Chest CT, axial plane, 130 kVp, kernel B31s. Slice 82/127 from the bottom of the scan; thickness 3.00 mm; image width 342 mm.
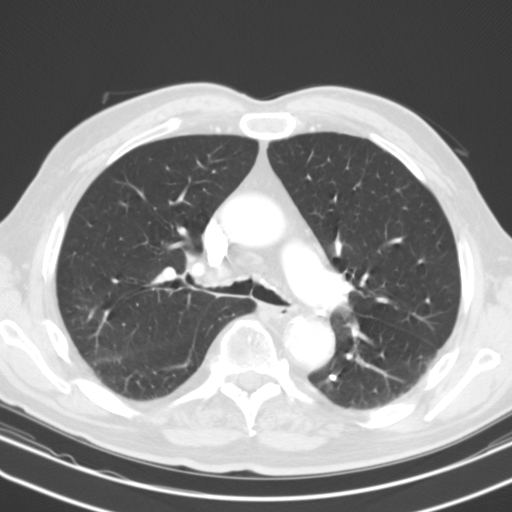
Pulmonary nodule outlined by two of the four readers; box left=329, top=374, right=337, bottom=381 (the union of the readers' outlines on this slice); median longest diameter on this slice 6.3 mm (readers' outlines 6.3 mm). Ratings, median across the readers with their spread, for the whole nodule: texture 5/5 (solid) from both readers; margin 4.5/5 at the median of two readers, spread 4/5 to 5/5 (circumscribed); median sphericity 3.5/5 (readers ranged 3/5 (ovoid) to 4/5); calcification solid calcification from both readers; internal structure soft tissue, both readers agreeing; subtlety 4.5/5 at the median of two readers, spread 4–5; malignancy likelihood 1/5 from both readers. Scale key (1–5): texture non-solid→solid, margin indistinct→circumscribed, sphericity linear→round, subtlety extremely subtle→obvious, malignancy likelihood highly unlikely→highly suspicious of cancer. Box edges are in pixels from the top-left corner of the image.